Chest CT, axial plane, 120 kVp, kernel B70f. Slice 247/333 from the bottom of the scan; thickness 2.00 mm; image width 397 mm.
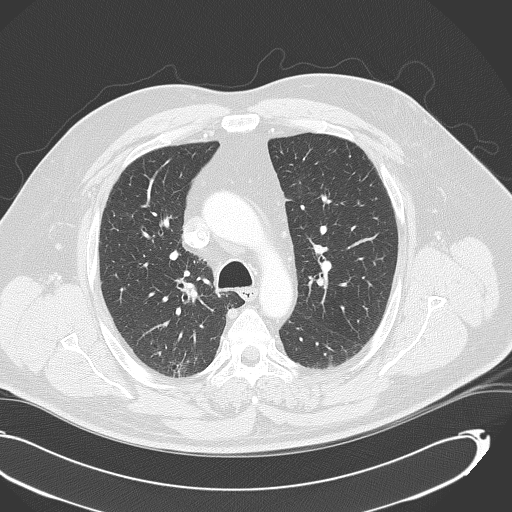
Pulmonary nodule outlined by two of the four readers; box left=357, top=199, right=361, bottom=205 (the union of the readers' outlines on this slice); longest diameter on this slice 4.9 mm on average over the two outlines (4.5–5.2 mm). Ratings, by the readers' most common answer with dissent counted, for the whole nodule: texture split among the readers: 4/5 (one), 5/5 (solid) (one); margin split among the readers: 4/5 (one), 5/5 (circumscribed) (one); sphericity split among the readers: 4/5 (one), 5/5 (round) (one); calcification absent from both readers; internal structure soft tissue, both readers agreeing; subtlety 3/5, both readers agreeing; malignancy likelihood split among the readers: 2/5 (one), 3/5 (one). Scale key (1–5): texture non-solid→solid, margin indistinct→circumscribed, sphericity linear→round, subtlety extremely subtle→obvious, malignancy likelihood highly unlikely→highly suspicious of cancer. Box edges are in pixels from the top-left corner of the image.